Chest CT, axial plane, 120 kVp, kernel STANDARD. Slice 173/281 from the bottom of the scan; thickness 1.25 mm; image width 418 mm.
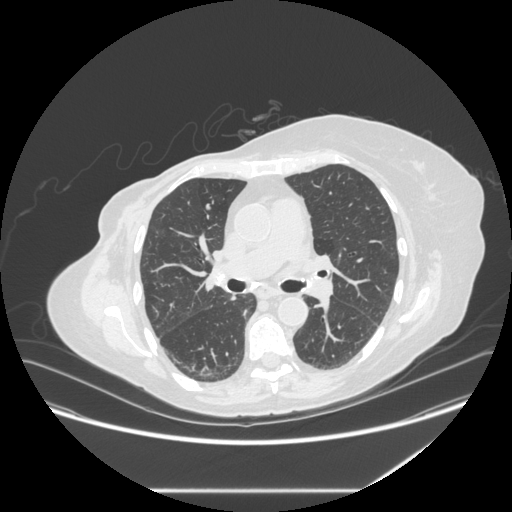
Pulmonary nodule at left=205, top=203, right=211, bottom=210 (box = the union of the readers' outlines on this slice), outlined by all four readers; longest diameter on this slice 4.8–6.2 mm across the four outlines. Ratings across the readers, for the whole nodule: texture 5/5 (solid), all four readers agreeing; margin 5/5 (circumscribed), all four readers agreeing; sphericity from 4/5 to 5/5 (round) across the four readers; calcification absent from all four readers; internal structure soft tissue, all four readers agreeing; subtlety rated between 3 and 4 out of 5 by the four readers; malignancy likelihood 2–3/5 (the readers disagree). Scale key (1–5): texture non-solid→solid, margin indistinct→circumscribed, sphericity linear→round, subtlety extremely subtle→obvious, malignancy likelihood highly unlikely→highly suspicious of cancer. Box edges are in pixels from the top-left corner of the image.